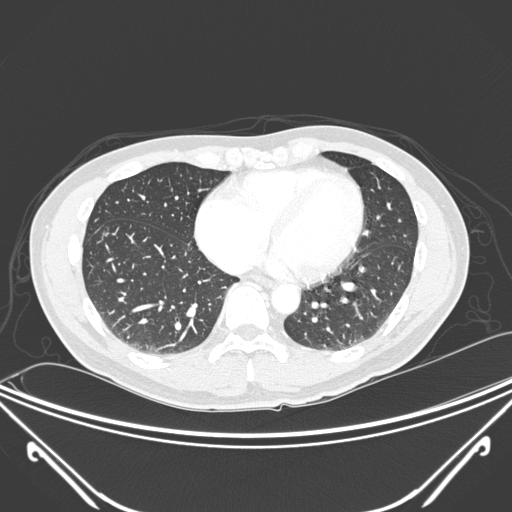
This is axial slice 98 of 325 (slice 1 is the lowest) of a chest CT; the image is 400 mm wide and the slice is 1.00 mm thick. Pulmonary nodule, outlined by two of the four readers, one of them on this slice. Box on this slice left=103, top=232, right=109, bottom=235, the one reader's outline on this slice; longest diameter on this slice 4.9 mm. Median ratings and the readers' spread, for the whole nodule: texture 5/5 (solid) from both readers; margin 4.5/5 at the median of two readers, spread 4/5 to 5/5 (circumscribed); sphericity 4/5, both readers agreeing; calcification absent from both readers; internal structure soft tissue from both readers; subtlety 5/5, both readers agreeing; malignancy likelihood 3.5/5 at the median of two readers, spread 3–4. Scale key (1–5): texture non-solid→solid, margin indistinct→circumscribed, sphericity linear→round, subtlety extremely subtle→obvious, malignancy likelihood highly unlikely→highly suspicious of cancer. Box edges are in pixels from the top-left corner of the image.
Acquired at 120 kVp and reconstructed with the D kernel.